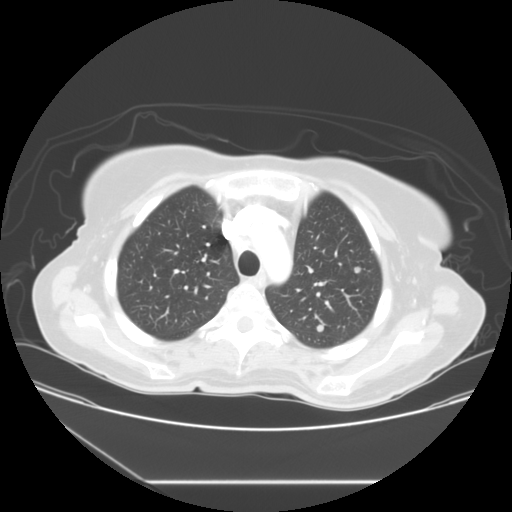
Axial chest CT slice 92 of 117 (counted from the lowest slice); tube voltage 120 kVp, convolution kernel STANDARD; slices 2.50 mm thick, image width 400 mm.
Two pulmonary nodules on this slice, listed from the image's left to its right. (1) Pulmonary nodule at left=317, top=325, right=324, bottom=332 (box = the union of the readers' outlines on this slice), outlined by all four readers; median longest diameter on this slice 6.2 mm (readers' outlines 5.5–6.3 mm). Median ratings and the readers' spread, for the whole nodule: texture 5/5 (solid) from all four readers; margin 5/5 (circumscribed) at the median of four readers, spread 4/5 to 5/5 (circumscribed); sphericity 5/5 (round), all four readers agreeing; calcification absent, all four readers agreeing; internal structure soft tissue from all four readers; subtlety 3.5/5 at the median of four readers, spread 3–5; median malignancy likelihood 2.5/5 (readers ranged 2–3). (2) Pulmonary nodule at left=354, top=267, right=361, bottom=273 (box = the union of the readers' outlines on this slice), outlined by three of the four readers; longest diameter on this slice 5.8 mm on average over the three outlines (5.0–6.3 mm). Ratings, by the readers' most common answer with dissent counted, for the whole nodule: texture 5/5 (solid), all three readers agreeing; margin 5/5 (circumscribed) by two of three readers; the rest gave 4/5 (one); sphericity 5/5 (round) by two of three readers; the rest gave 4/5 (one); calcification absent from all three readers; internal structure soft tissue from all three readers; subtlety split among the readers: 3/5 (one), 4/5 (one), 5/5 (one); malignancy likelihood split among the readers: 2/5 (one), 3/5 (one), 4/5 (one). Scale key (1–5): texture non-solid→solid, margin indistinct→circumscribed, sphericity linear→round, subtlety extremely subtle→obvious, malignancy likelihood highly unlikely→highly suspicious of cancer. Box edges are in pixels from the top-left corner of the image.